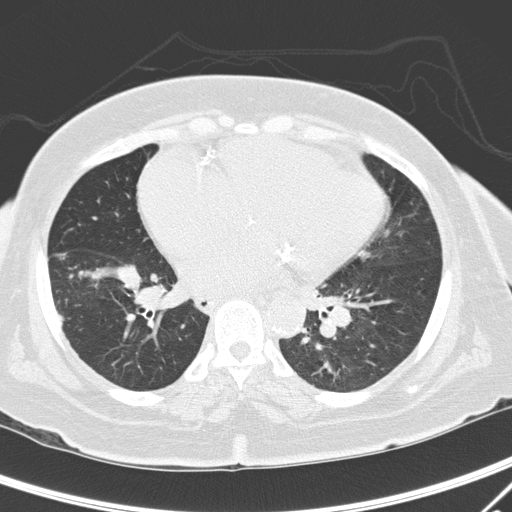
One axial slice (129 of 295, counting up from the lowest) of a chest CT acquired at 120 kVp with the D kernel; the image is 349 mm wide and the slice is 2.00 mm thick.
Pulmonary nodule at left=58, top=314, right=64, bottom=325 (box = the union of the readers' outlines on this slice), outlined by three of the four readers; longest diameter on this slice 6.7 mm on average over the three outlines (5.8–8.0 mm). The readers' prevailing ratings and who disagreed, for the whole nodule: texture 5/5 (solid) by two of three readers; the rest gave 4/5 (one); margin 4/5 by two of three readers; the rest gave 1/5 (indistinct) (one); sphericity 3/5 (ovoid) from all three readers; calcification absent, all three readers agreeing; internal structure soft tissue from all three readers; most readers (two of three) put subtlety at 5/5, others 4/5 (one); malignancy likelihood split among the readers: 1/5 (one), 3/5 (one), 4/5 (one). Scale key (1–5): texture non-solid→solid, margin indistinct→circumscribed, sphericity linear→round, subtlety extremely subtle→obvious, malignancy likelihood highly unlikely→highly suspicious of cancer. Box edges are in pixels from the top-left corner of the image.